Axial chest CT slice 185 of 320 (counted from the lowest slice); tube voltage 120 kVp, convolution kernel B; slices 2.00 mm thick, image width 339 mm.
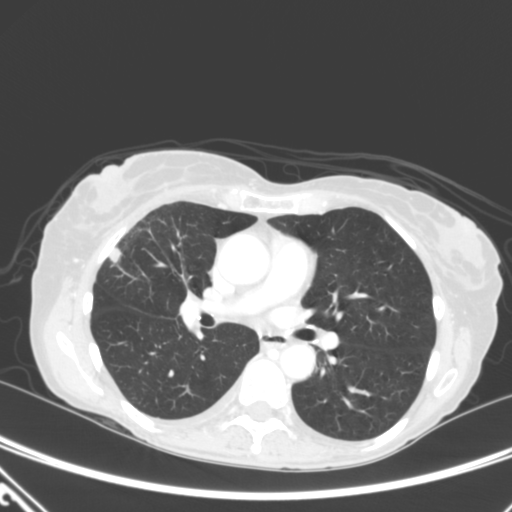
Pulmonary nodule outlined by all four readers; box left=107, top=247, right=122, bottom=264 (the union of the readers' outlines on this slice); longest diameter on this slice 9.0–10.9 mm across the four outlines. Ratings across the readers, for the whole nodule: texture 5/5 (solid) from all four readers; margin from 3/5 to 5/5 (circumscribed) across the four readers; sphericity from 3/5 (ovoid) to 5/5 (round) across the four readers; calcification absent from all four readers; internal structure soft tissue from all four readers; subtlety 5/5 from all four readers; malignancy likelihood rated between 2 and 5 out of 5 by the four readers. Scale key (1–5): texture non-solid→solid, margin indistinct→circumscribed, sphericity linear→round, subtlety extremely subtle→obvious, malignancy likelihood highly unlikely→highly suspicious of cancer. Box edges are in pixels from the top-left corner of the image.